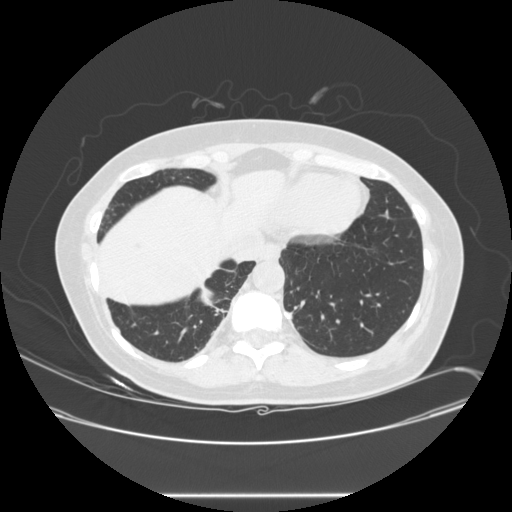
This is axial slice 88 of 257 (slice 1 is the lowest) of a chest CT; the image is 400 mm wide and the slice is 1.25 mm thick. Pulmonary nodule at left=195, top=285, right=214, bottom=306 (box = the union of the readers' outlines on this slice), outlined by three of the four readers; median longest diameter on this slice 13.8 mm (readers' outlines 11.8–17.3 mm). Ratings, median across the readers with their spread, for the whole nodule: texture 5/5 (solid), all three readers agreeing; margin 5/5 (circumscribed), all three readers agreeing; sphericity 4/5, all three readers agreeing; calcification absent from all three readers; internal structure soft tissue from all three readers; subtlety 5/5 from all three readers; median malignancy likelihood 4/5 (readers ranged 2–5). Scale key (1–5): texture non-solid→solid, margin indistinct→circumscribed, sphericity linear→round, subtlety extremely subtle→obvious, malignancy likelihood highly unlikely→highly suspicious of cancer. Box edges are in pixels from the top-left corner of the image.
Scan settings: 120 kVp, STANDARD reconstruction kernel.